One axial slice (82 of 131, counting up from the lowest) of a chest CT acquired at 120 kVp with the STANDARD kernel; the image is 400 mm wide and the slice is 2.50 mm thick.
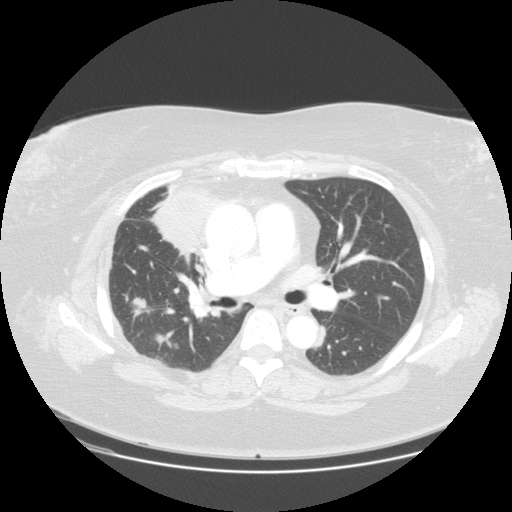
Two pulmonary nodules on this slice, listed from the image's left to its right. (1) Pulmonary nodule, outlined by all four readers. Box on this slice left=131, top=297, right=147, bottom=315, the union of the readers' outlines on this slice; longest diameter on this slice 12.8 mm on average over the four outlines (11.5–14.7 mm). Ratings, by the readers' most common answer with dissent counted, for the whole nodule: texture 5/5 (solid) from all four readers; margin 4/5 by two of four readers; the rest gave 3/5 (one), 5/5 (circumscribed) (one); sphericity 4/5 by three of four readers; the rest gave 5/5 (round) (one); calcification absent from all four readers; internal structure soft tissue from all four readers; subtlety 5/5, all four readers agreeing; malignancy likelihood 5/5 by two of four readers; the rest gave 3/5 (one), 4/5 (one). (2) Pulmonary nodule, outlined by all four readers. Box on this slice left=156, top=331, right=177, bottom=350, the union of the readers' outlines on this slice; median longest diameter on this slice 17.2 mm (readers' outlines 6.7–20.2 mm). Median ratings and the readers' spread, for the whole nodule: median texture 5/5 (solid) (readers ranged 4/5 to 5/5 (solid)); median margin 4/5 (readers ranged 3/5 to 4/5); median sphericity 2/5 (readers ranged 2/5 to 5/5 (round)); calcification absent, all four readers agreeing; internal structure soft tissue from all four readers; median subtlety 5/5 (readers ranged 4–5); malignancy likelihood 4.5/5 at the median of four readers, spread 4–5. Scale key (1–5): texture non-solid→solid, margin indistinct→circumscribed, sphericity linear→round, subtlety extremely subtle→obvious, malignancy likelihood highly unlikely→highly suspicious of cancer. Box edges are in pixels from the top-left corner of the image.